Chest CT, axial plane, 120 kVp, kernel STANDARD. Slice 359/481 from the bottom of the scan; thickness 1.25 mm; image width 360 mm.
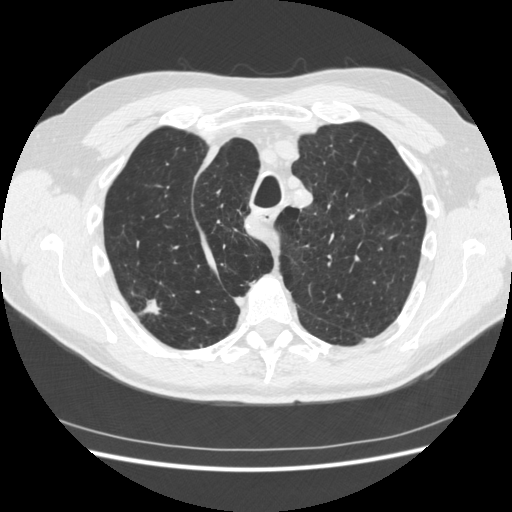
Pulmonary nodule outlined by all four readers; box left=133, top=291, right=163, bottom=318 (the union of the readers' outlines on this slice); longest diameter on this slice 12.7–26.5 mm across the four outlines. The readers' ratings, as ranges where they differ, for the whole nodule: texture from 4/5 to 5/5 (solid) across the four readers; margin from 1/5 (indistinct) to 4/5 across the four readers; sphericity from 2/5 to 5/5 (round) across the four readers; calcification absent from all four readers; internal structure soft tissue, all four readers agreeing; subtlety 5/5, all four readers agreeing; malignancy likelihood 4–5/5 (the readers disagree). Scale key (1–5): texture non-solid→solid, margin indistinct→circumscribed, sphericity linear→round, subtlety extremely subtle→obvious, malignancy likelihood highly unlikely→highly suspicious of cancer. Box edges are in pixels from the top-left corner of the image.